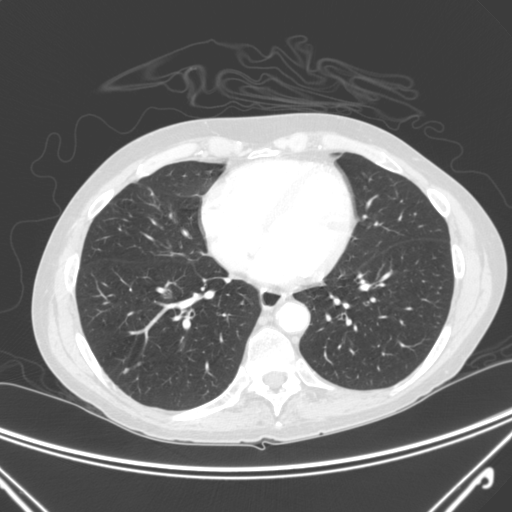
Chest CT, axial plane, 120 kVp, kernel C. Slice 107/300 from the bottom of the scan; thickness 2.00 mm; image width 366 mm.
Pulmonary nodule at left=123, top=368, right=129, bottom=374 (box = the union of the readers' outlines on this slice), outlined by two of the four readers; longest diameter on this slice 5.2–6.1 mm across the two outlines. The readers' ratings, as ranges where they differ, for the whole nodule: texture from 3/5 (part-solid) to 5/5 (solid) across the two readers; margin from 3/5 to 5/5 (circumscribed) across the two readers; sphericity from 2/5 to 4/5 across the two readers; calcification absent from both readers; internal structure soft tissue, both readers agreeing; subtlety rated between 2 and 4 out of 5 by the two readers; malignancy likelihood 3/5 from both readers. Scale key (1–5): texture non-solid→solid, margin indistinct→circumscribed, sphericity linear→round, subtlety extremely subtle→obvious, malignancy likelihood highly unlikely→highly suspicious of cancer. Box edges are in pixels from the top-left corner of the image.